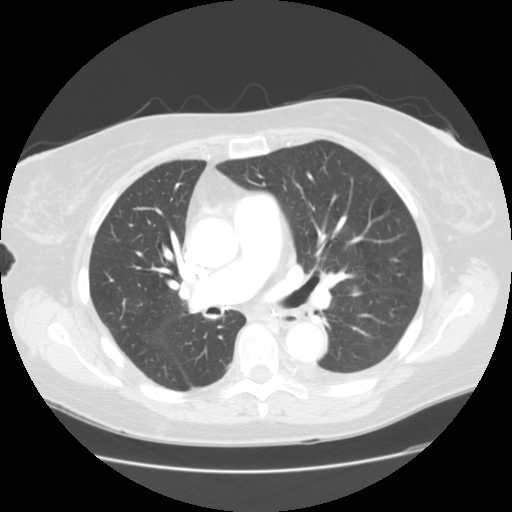
Axial chest CT slice 79 of 133 (counted from the lowest slice); tube voltage 120 kVp, convolution kernel STANDARD; slices 2.50 mm thick, image width 360 mm.
Pulmonary nodule outlined by all four readers, three of them on this slice; box left=349, top=284, right=363, bottom=298 (the union of the readers' outlines on this slice); the three outlines give a longest diameter on this slice between 6.3 and 10.2 mm. Ratings across the readers, for the whole nodule: texture 5/5 (solid), all four readers agreeing; margin from 3/5 to 5/5 (circumscribed) across the four readers; sphericity from 3/5 (ovoid) to 5/5 (round) across the four readers; calcification absent from all four readers; internal structure: soft tissue (three), fluid (one); subtlety from 4/5 to 5/5 across the four readers; malignancy likelihood 2–3/5 (the readers disagree). Scale key (1–5): texture non-solid→solid, margin indistinct→circumscribed, sphericity linear→round, subtlety extremely subtle→obvious, malignancy likelihood highly unlikely→highly suspicious of cancer. Box edges are in pixels from the top-left corner of the image.